Axial chest CT slice 487 of 764 (counted from the lowest slice); tube voltage 120 kVp, convolution kernel B31f; slices 1.00 mm thick, image width 331 mm.
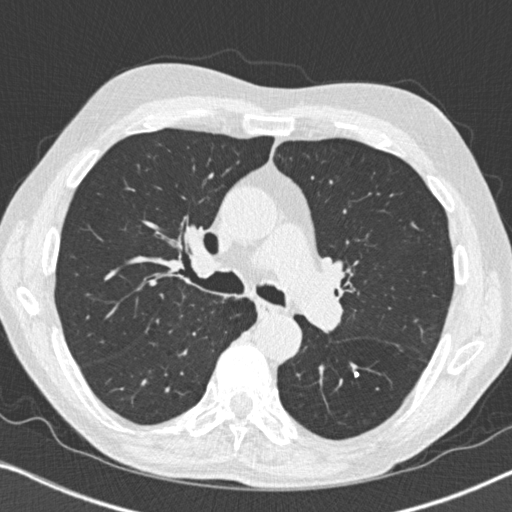
Pulmonary nodule, outlined by two of the four readers. Box on this slice left=354, top=372, right=359, bottom=378, the union of the readers' outlines on this slice; the two outlines give a longest diameter on this slice between 4.1 and 4.7 mm. The readers' ratings, as ranges where they differ, for the whole nodule: texture 5/5 (solid) from both readers; margin 5/5 (circumscribed) from both readers; sphericity from 4/5 to 5/5 (round) across the two readers; calcification solid calcification from both readers; internal structure soft tissue, both readers agreeing; subtlety 5/5 from both readers; malignancy likelihood 1/5, both readers agreeing. Scale key (1–5): texture non-solid→solid, margin indistinct→circumscribed, sphericity linear→round, subtlety extremely subtle→obvious, malignancy likelihood highly unlikely→highly suspicious of cancer. Box edges are in pixels from the top-left corner of the image.